Axial chest CT slice 100 of 183 (counted from the lowest slice); tube voltage 120 kVp, convolution kernel B30f; slices 2.00 mm thick, image width 340 mm.
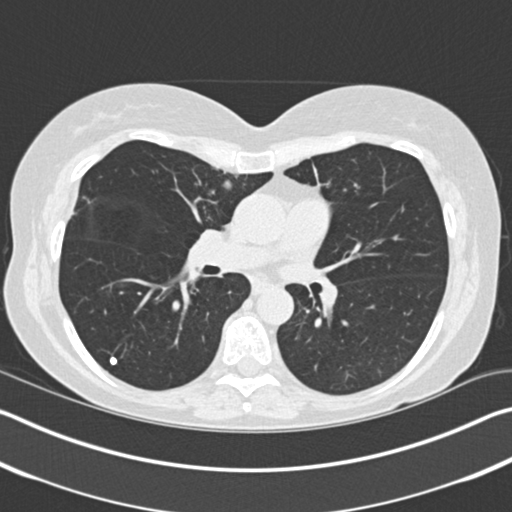
Two pulmonary nodules on this slice, listed from the image's left to its right. (1) Pulmonary nodule at left=109, top=356, right=117, bottom=366 (box = the union of the readers' outlines on this slice), outlined by three of the four readers; median longest diameter on this slice 5.4 mm (readers' outlines 5.1–7.4 mm). Ratings, median across the readers with their spread, for the whole nodule: texture 5/5 (solid), all three readers agreeing; margin 5/5 (circumscribed), all three readers agreeing; sphericity 5/5 (round), all three readers agreeing; calcification: solid calcification (two), absent (one); internal structure soft tissue, all three readers agreeing; median subtlety 5/5 (readers ranged 4–5); median malignancy likelihood 1/5 (readers ranged 1–3). (2) Pulmonary nodule outlined by all four readers; box left=223, top=180, right=233, bottom=191 (the union of the readers' outlines on this slice); the four outlines give a longest diameter on this slice between 5.1 and 7.4 mm. Ratings across the readers, for the whole nodule: texture 5/5 (solid) from all four readers; margin from 4/5 to 5/5 (circumscribed) across the four readers; sphericity from 3/5 (ovoid) to 4/5 across the four readers; calcification absent, all four readers agreeing; internal structure soft tissue, all four readers agreeing; subtlety from 4/5 to 5/5 across the four readers; malignancy likelihood from 3/5 to 5/5 across the four readers. Scale key (1–5): texture non-solid→solid, margin indistinct→circumscribed, sphericity linear→round, subtlety extremely subtle→obvious, malignancy likelihood highly unlikely→highly suspicious of cancer. Box edges are in pixels from the top-left corner of the image.